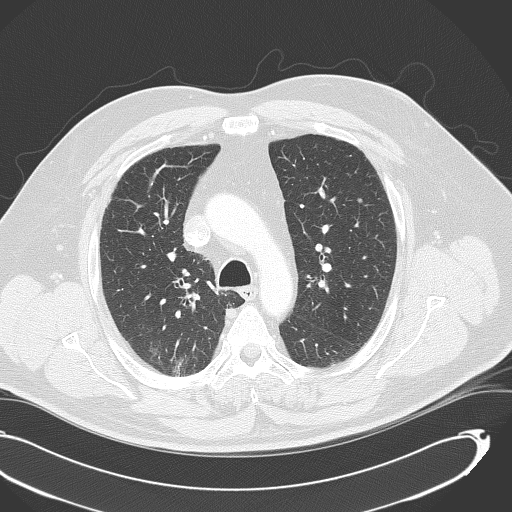
Slice 250/333 of a chest CT, counting up from the lowest; image width 397 mm, slice thickness 2.00 mm. Pulmonary nodule outlined by two of the four readers; box left=357, top=198, right=363, bottom=203 (the union of the readers' outlines on this slice); median longest diameter on this slice 5.1 mm (readers' outlines 5.0–5.2 mm). Ratings, median across the readers with their spread, for the whole nodule: texture 4.5/5 at the median of two readers, spread 4/5 to 5/5 (solid); margin 4.5/5 at the median of two readers, spread 4/5 to 5/5 (circumscribed); median sphericity 4.5/5 (readers ranged 4/5 to 5/5 (round)); calcification absent, both readers agreeing; internal structure soft tissue, both readers agreeing; subtlety 3/5 from both readers; median malignancy likelihood 2.5/5 (readers ranged 2–3). Scale key (1–5): texture non-solid→solid, margin indistinct→circumscribed, sphericity linear→round, subtlety extremely subtle→obvious, malignancy likelihood highly unlikely→highly suspicious of cancer. Box edges are in pixels from the top-left corner of the image.
Scan settings: 120 kVp, B70f reconstruction kernel.